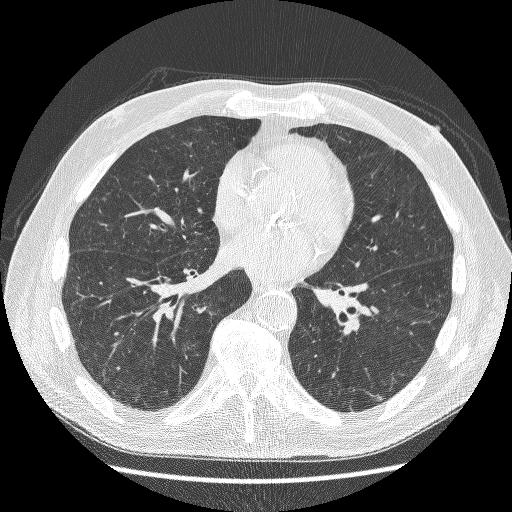
Slice 105/241 of a chest CT, counting up from the lowest; image width 360 mm, slice thickness 1.25 mm. Pulmonary nodule, outlined by all four readers, two of them on this slice. Box on this slice left=374, top=393, right=383, bottom=402, the union of the readers' outlines on this slice; longest diameter on this slice 6.8 mm on average over the two outlines (5.5–8.0 mm). The readers' prevailing ratings and who disagreed, for the whole nodule: texture 5/5 (solid) from all four readers; most readers (three of four) put margin at 5/5 (circumscribed), others 4/5 (one); sphericity 4/5 by two of four readers; the rest gave 3/5 (ovoid) (one), 5/5 (round) (one); calcification absent by three of four readers, solid calcification (one); internal structure soft tissue from all four readers; most readers (three of four) put subtlety at 4/5, others 5/5 (one); malignancy likelihood 3/5 by two of four readers; the rest gave 1/5 (one), 4/5 (one). Scale key (1–5): texture non-solid→solid, margin indistinct→circumscribed, sphericity linear→round, subtlety extremely subtle→obvious, malignancy likelihood highly unlikely→highly suspicious of cancer. Box edges are in pixels from the top-left corner of the image.
Scan settings: 120 kVp, BONE reconstruction kernel.